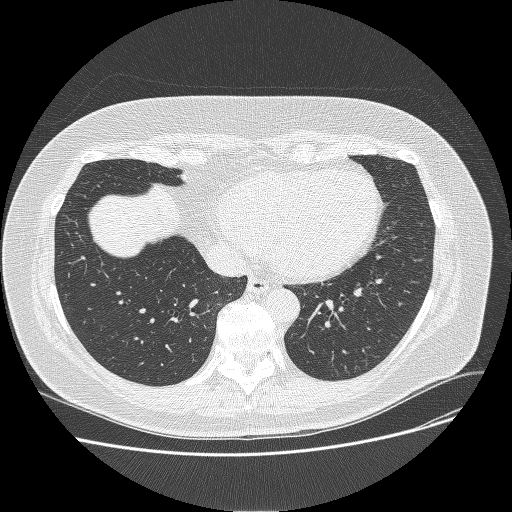
Axial chest CT slice 104 of 270 (counted from the lowest slice); tube voltage 120 kVp, convolution kernel BONE; slices 1.25 mm thick, image width 360 mm.
Pulmonary nodule, outlined by all four readers, one of them on this slice. Box on this slice left=418, top=258, right=423, bottom=262, the one reader's outline on this slice; longest diameter on this slice 3.8 mm. Median ratings and the readers' spread, for the whole nodule: texture 5/5 (solid), all four readers agreeing; median margin 4/5 (readers ranged 3/5 to 4/5); sphericity 3.5/5 at the median of four readers, spread 3/5 (ovoid) to 4/5; calcification absent from all four readers; internal structure soft tissue, all four readers agreeing; median subtlety 3.5/5 (readers ranged 3–5); malignancy likelihood 3/5, all four readers agreeing. Scale key (1–5): texture non-solid→solid, margin indistinct→circumscribed, sphericity linear→round, subtlety extremely subtle→obvious, malignancy likelihood highly unlikely→highly suspicious of cancer. Box edges are in pixels from the top-left corner of the image.